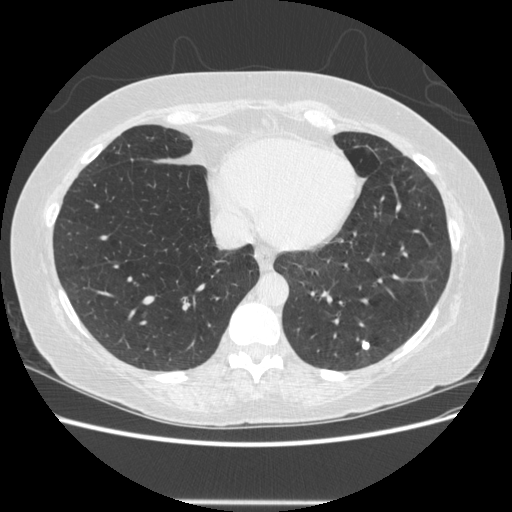
Axial slice 170 of 513 of a chest CT (slice 1 is the lowest), reconstructed with the STANDARD kernel at 120 kVp; 1.25 mm slice thickness and 360 mm image width.
Pulmonary nodule, outlined by all four readers. Box on this slice left=362, top=340, right=370, bottom=350, the union of the readers' outlines on this slice; longest diameter on this slice 7.5 mm on average over the four outlines (6.9–8.2 mm). The readers' prevailing ratings and who disagreed, for the whole nodule: texture 5/5 (solid), all four readers agreeing; margin 5/5 (circumscribed) by two of four readers; the rest gave 1/5 (indistinct) (one), 4/5 (one); most readers (three of four) put sphericity at 5/5 (round), others 3/5 (ovoid) (one); calcification solid calcification by three of four readers, absent (one); internal structure soft tissue from all four readers; subtlety 5/5 by three of four readers; the rest gave 4/5 (one); most readers (three of four) put malignancy likelihood at 1/5, others 4/5 (one). Scale key (1–5): texture non-solid→solid, margin indistinct→circumscribed, sphericity linear→round, subtlety extremely subtle→obvious, malignancy likelihood highly unlikely→highly suspicious of cancer. Box edges are in pixels from the top-left corner of the image.